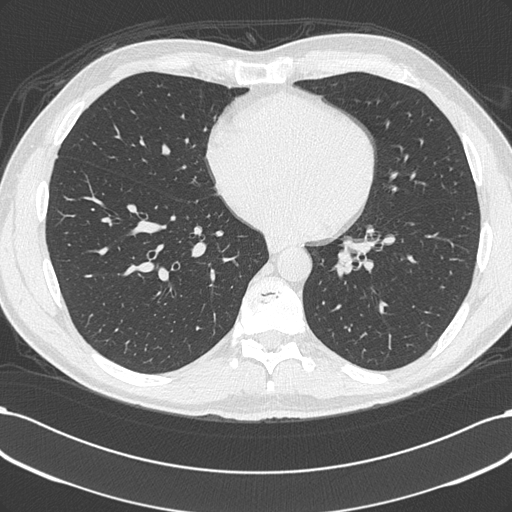
Axial chest CT slice 141 of 348 (counted from the lowest slice); 1.00 mm thick, image width 360 mm. No nodule of 3 mm or larger was outlined by any of the four readers on this slice.
Tube voltage 120 kVp; convolution kernel B45f.